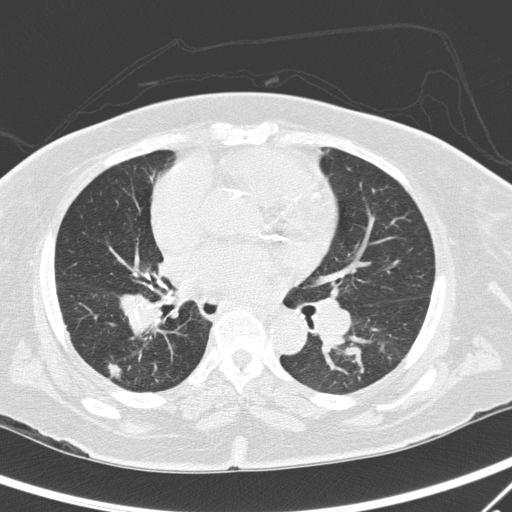
One axial slice (156 of 295, counting up from the lowest) of a chest CT acquired at 120 kVp with the D kernel; the image is 349 mm wide and the slice is 2.00 mm thick.
Pulmonary nodule outlined by one of the four readers; box left=105, top=359, right=122, bottom=382 (that reader's outline on this slice); longest diameter on this slice 18.5 mm. That reader's ratings, for the whole nodule: texture 4/5; margin 1/5 (indistinct); sphericity 3/5 (ovoid); calcification absent; internal structure soft tissue; subtlety 5/5; malignancy likelihood 5/5. Scale key (1–5): texture non-solid→solid, margin indistinct→circumscribed, sphericity linear→round, subtlety extremely subtle→obvious, malignancy likelihood highly unlikely→highly suspicious of cancer. Box edges are in pixels from the top-left corner of the image.